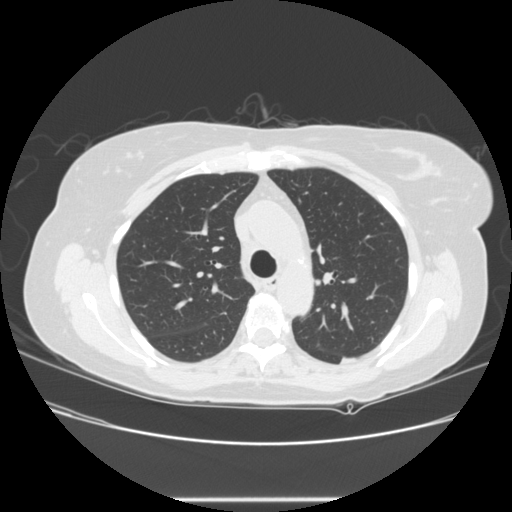
Slice 175/245 of a chest CT, counting up from the lowest; image width 374 mm, slice thickness 1.25 mm. Pulmonary nodule at left=340, top=357, right=357, bottom=364 (box = the union of the readers' outlines on this slice), outlined by all four readers; longest diameter on this slice 12.0 mm on average over the four outlines (11.5–12.8 mm). Ratings, by the readers' most common answer with dissent counted, for the whole nodule: texture 5/5 (solid) from all four readers; margin 4/5 by two of four readers; the rest gave 1/5 (indistinct) (one), 3/5 (one); sphericity 2/5 by two of four readers; the rest gave 3/5 (ovoid) (one), 4/5 (one); calcification absent from all four readers; internal structure soft tissue from all four readers; subtlety 5/5 from all four readers; most readers (three of four) put malignancy likelihood at 5/5, others 4/5 (one). Scale key (1–5): texture non-solid→solid, margin indistinct→circumscribed, sphericity linear→round, subtlety extremely subtle→obvious, malignancy likelihood highly unlikely→highly suspicious of cancer. Box edges are in pixels from the top-left corner of the image.
Acquired at 120 kVp and reconstructed with the STANDARD kernel.